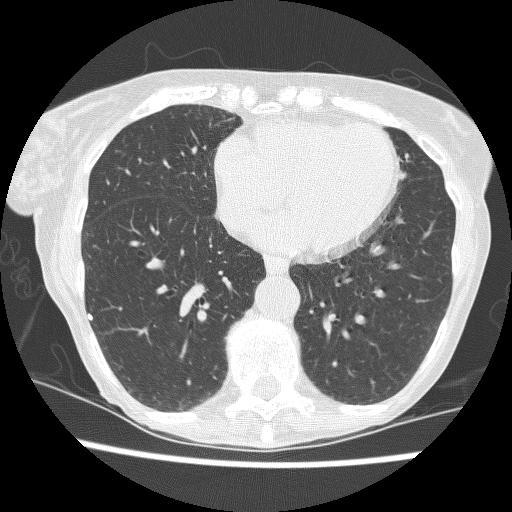
Axial chest CT slice 92 of 240 (counted from the lowest slice); 1.25 mm thick, image width 290 mm. Pulmonary nodule outlined by one of the four readers; box left=88, top=314, right=93, bottom=320 (that reader's outline on this slice); longest diameter on this slice 4.4 mm. That reader's ratings, for the whole nodule: texture 5/5 (solid); margin 5/5 (circumscribed); sphericity 3/5 (ovoid); calcification solid calcification; internal structure soft tissue; subtlety 4/5; malignancy likelihood 1/5. Scale key (1–5): texture non-solid→solid, margin indistinct→circumscribed, sphericity linear→round, subtlety extremely subtle→obvious, malignancy likelihood highly unlikely→highly suspicious of cancer. Box edges are in pixels from the top-left corner of the image.
Tube voltage 120 kVp; convolution kernel BONE.